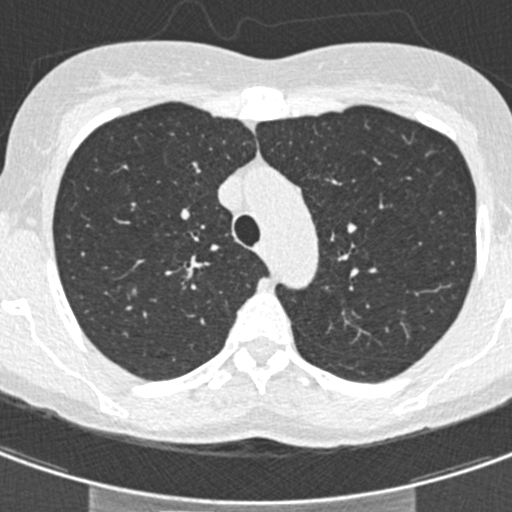
Slice 323/429 of a chest CT, counting up from the lowest; image width 275 mm, slice thickness 0.75 mm. Pulmonary nodule at left=131, top=287, right=137, bottom=295 (box = the union of the readers' outlines on this slice), outlined by all four readers; longest diameter on this slice 3.3 mm on average over the four outlines (1.2–5.1 mm). The readers' prevailing ratings and who disagreed, for the whole nodule: texture split among the readers: 3/5 (part-solid) (two), 4/5 (two); margin 3/5 by two of four readers; the rest gave 1/5 (indistinct) (one), 4/5 (one); sphericity 2/5 by two of four readers; the rest gave 3/5 (ovoid) (one), 5/5 (round) (one); calcification absent from all four readers; internal structure soft tissue, all four readers agreeing; subtlety 5/5 by two of four readers; the rest gave 3/5 (one), 4/5 (one); malignancy likelihood split among the readers: 3/5 (two), 4/5 (two). Scale key (1–5): texture non-solid→solid, margin indistinct→circumscribed, sphericity linear→round, subtlety extremely subtle→obvious, malignancy likelihood highly unlikely→highly suspicious of cancer. Box edges are in pixels from the top-left corner of the image.
Scan settings: 120 kVp, B30f reconstruction kernel.